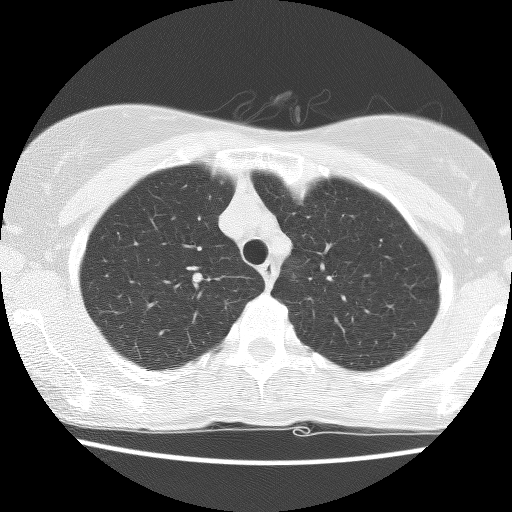
Axial chest CT slice 101 of 130 (counted from the lowest slice); tube voltage 140 kVp, convolution kernel BONE; slices 2.50 mm thick, image width 305 mm.
Pulmonary nodule, outlined by all four readers. Box on this slice left=192, top=273, right=203, bottom=284, the union of the readers' outlines on this slice; longest diameter on this slice 6.5 mm on average over the four outlines (6.0–7.2 mm). The readers' prevailing ratings and who disagreed, for the whole nodule: texture 5/5 (solid) from all four readers; margin 5/5 (circumscribed), all four readers agreeing; sphericity 5/5 (round) by three of four readers; the rest gave 4/5 (one); calcification absent, all four readers agreeing; internal structure soft tissue from all four readers; most readers (three of four) put subtlety at 3/5, others 5/5 (one); malignancy likelihood split among the readers: 1/5 (one), 2/5 (one), 3/5 (one), 4/5 (one). Scale key (1–5): texture non-solid→solid, margin indistinct→circumscribed, sphericity linear→round, subtlety extremely subtle→obvious, malignancy likelihood highly unlikely→highly suspicious of cancer. Box edges are in pixels from the top-left corner of the image.